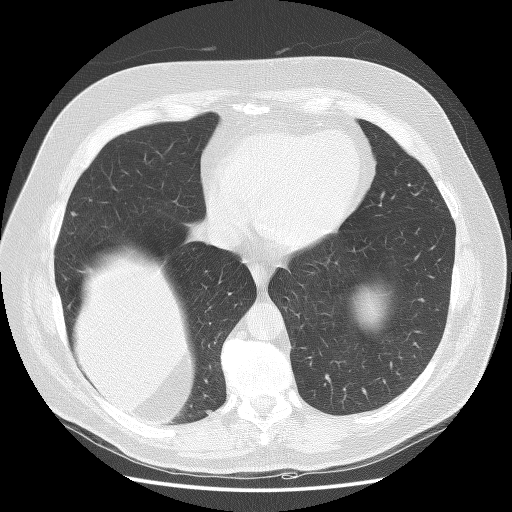
One axial slice (53 of 130, counting up from the lowest) of a chest CT acquired at 140 kVp with the BONE kernel; the image is 370 mm wide and the slice is 2.50 mm thick.
Pulmonary nodule at left=204, top=410, right=211, bottom=414 (box = that reader's outline on this slice), outlined by one of the four readers; longest diameter on this slice 5.8 mm. That reader's ratings, for the whole nodule: texture 5/5 (solid); margin 5/5 (circumscribed); sphericity 4/5; calcification absent; internal structure soft tissue; subtlety 3/5; malignancy likelihood 3/5. Scale key (1–5): texture non-solid→solid, margin indistinct→circumscribed, sphericity linear→round, subtlety extremely subtle→obvious, malignancy likelihood highly unlikely→highly suspicious of cancer. Box edges are in pixels from the top-left corner of the image.